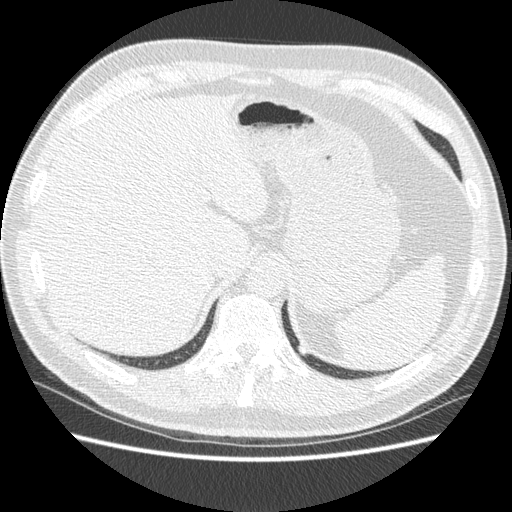
Chest CT, axial plane, 120 kVp, kernel STANDARD. Slice 90/477 from the bottom of the scan; thickness 1.25 mm; image width 360 mm.
Pulmonary nodule at left=296, top=345, right=308, bottom=357 (box = the union of the readers' outlines on this slice), outlined by all four readers; the four outlines give a longest diameter on this slice between 7.5 and 9.8 mm. Ratings across the readers, for the whole nodule: texture 5/5 (solid) from all four readers; margin from 4/5 to 5/5 (circumscribed) across the four readers; sphericity from 3/5 (ovoid) to 5/5 (round) across the four readers; calcification split among the readers: solid calcification (one), non-central calcification (one), central calcification (one), absent (one); internal structure soft tissue, all four readers agreeing; subtlety 3–5/5 (the readers disagree); malignancy likelihood from 1/5 to 2/5 across the four readers. Scale key (1–5): texture non-solid→solid, margin indistinct→circumscribed, sphericity linear→round, subtlety extremely subtle→obvious, malignancy likelihood highly unlikely→highly suspicious of cancer. Box edges are in pixels from the top-left corner of the image.